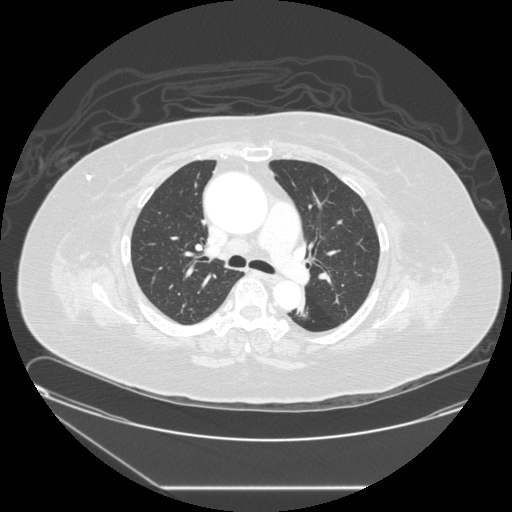
One axial slice (172 of 257, counting up from the lowest) of a chest CT acquired at 120 kVp with the STANDARD kernel; the image is 436 mm wide and the slice is 1.25 mm thick.
Pulmonary nodule at left=296, top=304, right=311, bottom=321 (box = the union of the readers' outlines on this slice), outlined by all four readers, three of them on this slice; longest diameter on this slice 10.5–13.3 mm across the three outlines. The readers' ratings, as ranges where they differ, for the whole nodule: texture from 1/5 (non-solid) to 5/5 (solid) across the four readers; margin from 2/5 to 4/5 across the four readers; sphericity from 3/5 (ovoid) to 5/5 (round) across the four readers; calcification absent, all four readers agreeing; internal structure soft tissue, all four readers agreeing; subtlety from 1/5 to 4/5 across the four readers; malignancy likelihood rated between 2 and 5 out of 5 by the four readers. Scale key (1–5): texture non-solid→solid, margin indistinct→circumscribed, sphericity linear→round, subtlety extremely subtle→obvious, malignancy likelihood highly unlikely→highly suspicious of cancer. Box edges are in pixels from the top-left corner of the image.